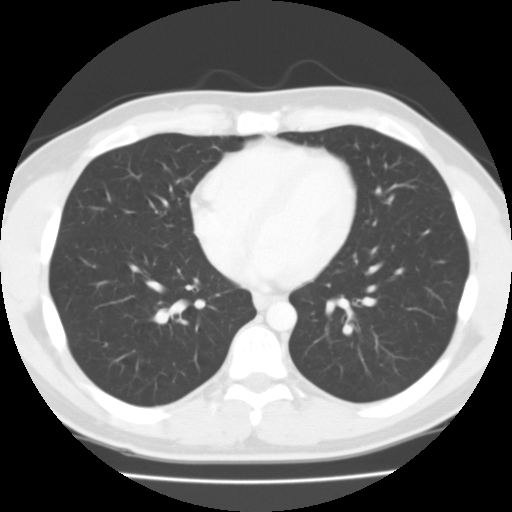
Chest CT, axial plane, 135 kVp, kernel FC01. Slice 50/122 from the bottom of the scan; thickness 3.00 mm; image width 333 mm.
No nodule of 3 mm or larger was outlined by any of the four readers on this slice.